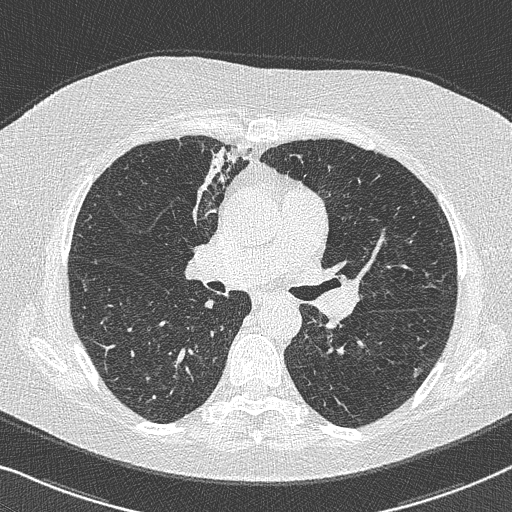
Axial chest CT slice 445 of 733 (counted from the lowest slice); 0.60 mm thick, image width 326 mm. Pulmonary nodule, outlined by all four readers. Box on this slice left=412, top=366, right=423, bottom=378, the union of the readers' outlines on this slice; longest diameter on this slice 7.7 mm on average over the four outlines (7.1–8.1 mm). Ratings, by the readers' most common answer with dissent counted, for the whole nodule: texture 5/5 (solid) from all four readers; margin 3/5 by two of four readers; the rest gave 4/5 (one), 5/5 (circumscribed) (one); most readers (three of four) put sphericity at 3/5 (ovoid), others 5/5 (round) (one); calcification absent from all four readers; internal structure soft tissue from all four readers; subtlety split among the readers: 4/5 (two), 5/5 (two); malignancy likelihood split among the readers: 3/5 (two), 4/5 (two). Scale key (1–5): texture non-solid→solid, margin indistinct→circumscribed, sphericity linear→round, subtlety extremely subtle→obvious, malignancy likelihood highly unlikely→highly suspicious of cancer. Box edges are in pixels from the top-left corner of the image.
Scan settings: 120 kVp, B50f reconstruction kernel.